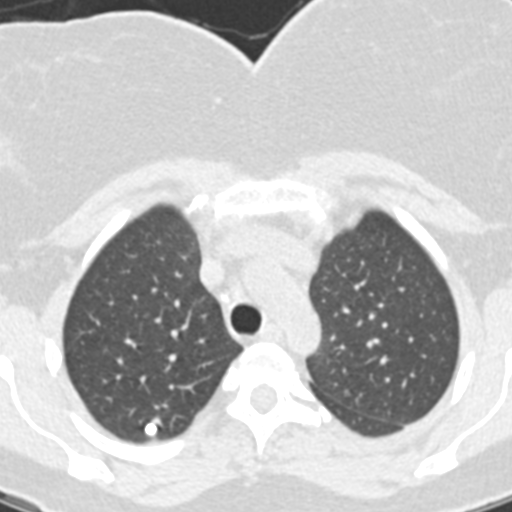
Slice 150/331 of a chest CT, counting up from the lowest; image width 254 mm, slice thickness 1.25 mm. Pulmonary nodule outlined by all four readers; box left=145, top=423, right=157, bottom=436 (the union of the readers' outlines on this slice); longest diameter on this slice 6.4–7.6 mm across the four outlines. Ratings across the readers, for the whole nodule: texture 5/5 (solid) from all four readers; margin 5/5 (circumscribed) from all four readers; sphericity from 4/5 to 5/5 (round) across the four readers; calcification: solid calcification (three), central calcification (one); internal structure soft tissue from all four readers; subtlety from 4/5 to 5/5 across the four readers; malignancy likelihood 1/5, all four readers agreeing. Scale key (1–5): texture non-solid→solid, margin indistinct→circumscribed, sphericity linear→round, subtlety extremely subtle→obvious, malignancy likelihood highly unlikely→highly suspicious of cancer. Box edges are in pixels from the top-left corner of the image.
Scan settings: 130 kVp, B20s reconstruction kernel.